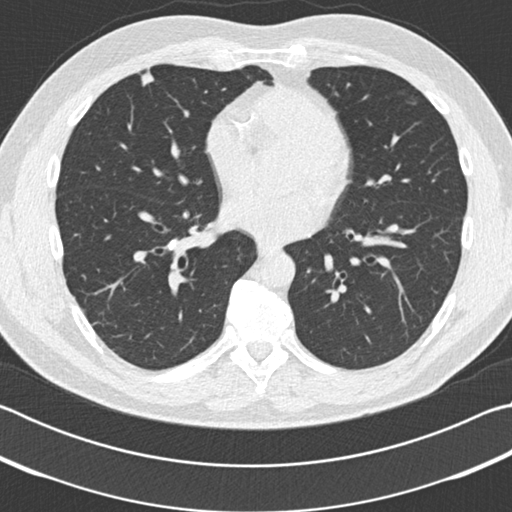
Axial chest CT slice 84 of 185 (counted from the lowest slice); tube voltage 120 kVp, convolution kernel B30f; slices 2.00 mm thick, image width 340 mm.
Pulmonary nodule, outlined by three of the four readers. Box on this slice left=138, top=68, right=154, bottom=87, the union of the readers' outlines on this slice; longest diameter on this slice 11.0 mm on average over the three outlines (7.6–13.2 mm). The readers' prevailing ratings and who disagreed, for the whole nodule: texture 5/5 (solid), all three readers agreeing; most readers (two of three) put margin at 4/5, others 2/5 (one); sphericity 3/5 (ovoid) by two of three readers; the rest gave 4/5 (one); calcification absent from all three readers; internal structure soft tissue, all three readers agreeing; most readers (two of three) put subtlety at 4/5, others 5/5 (one); malignancy likelihood split among the readers: 3/5 (one), 4/5 (one), 5/5 (one). Scale key (1–5): texture non-solid→solid, margin indistinct→circumscribed, sphericity linear→round, subtlety extremely subtle→obvious, malignancy likelihood highly unlikely→highly suspicious of cancer. Box edges are in pixels from the top-left corner of the image.